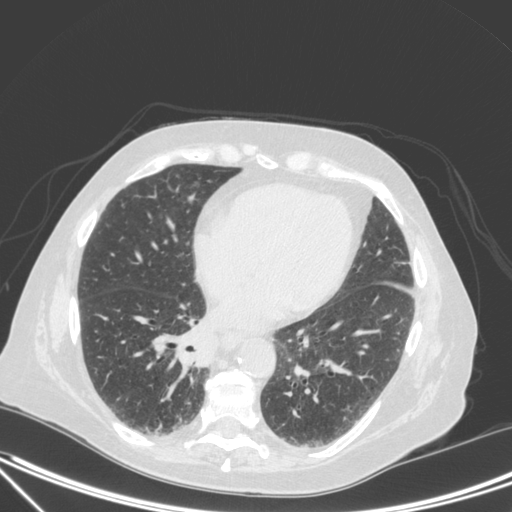
Axial chest CT slice 123 of 350 (counted from the lowest slice); 1.50 mm thick, image width 371 mm. Pulmonary nodule, outlined by one of the four readers. Box on this slice left=197, top=335, right=217, bottom=366, that reader's outline on this slice; longest diameter on this slice 25.7 mm. That reader's ratings, for the whole nodule: texture 5/5 (solid); margin 3/5; sphericity 3/5 (ovoid); calcification absent; internal structure soft tissue; subtlety 5/5; malignancy likelihood 4/5. Scale key (1–5): texture non-solid→solid, margin indistinct→circumscribed, sphericity linear→round, subtlety extremely subtle→obvious, malignancy likelihood highly unlikely→highly suspicious of cancer. Box edges are in pixels from the top-left corner of the image.
Scan settings: 120 kVp, C reconstruction kernel.